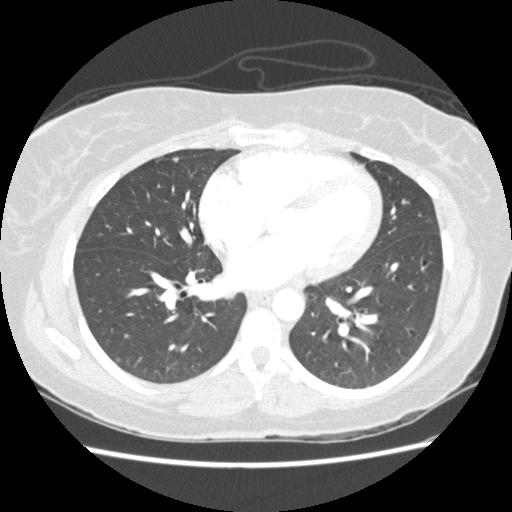
One axial slice (118 of 238, counting up from the lowest) of a chest CT acquired at 120 kVp with the STANDARD kernel; the image is 340 mm wide and the slice is 1.25 mm thick.
Pulmonary nodule, outlined by three of the four readers. Box on this slice left=172, top=157, right=179, bottom=163, the union of the readers' outlines on this slice; longest diameter on this slice 4.2–5.6 mm across the three outlines. Ratings across the readers, for the whole nodule: texture 5/5 (solid), all three readers agreeing; margin 5/5 (circumscribed), all three readers agreeing; sphericity from 3/5 (ovoid) to 4/5 across the three readers; calcification absent, all three readers agreeing; internal structure soft tissue, all three readers agreeing; subtlety 3–4/5 (the readers disagree); malignancy likelihood 2/5, all three readers agreeing. Scale key (1–5): texture non-solid→solid, margin indistinct→circumscribed, sphericity linear→round, subtlety extremely subtle→obvious, malignancy likelihood highly unlikely→highly suspicious of cancer. Box edges are in pixels from the top-left corner of the image.